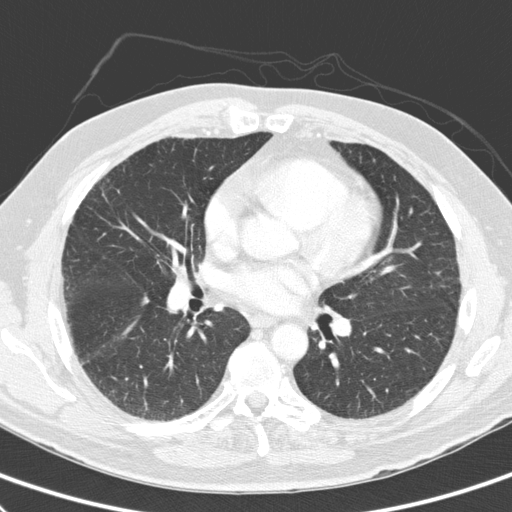
Chest CT, axial plane, 120 kVp, kernel D. Slice 157/300 from the bottom of the scan; thickness 2.00 mm; image width 339 mm.
Pulmonary nodule outlined by three of the four readers; box left=140, top=296, right=150, bottom=306 (the union of the readers' outlines on this slice); longest diameter on this slice 7.6 mm on average over the three outlines (7.4–8.1 mm). Ratings, by the readers' most common answer with dissent counted, for the whole nodule: texture 5/5 (solid), all three readers agreeing; margin 4/5 from all three readers; most readers (two of three) put sphericity at 4/5, others 3/5 (ovoid) (one); calcification absent from all three readers; internal structure soft tissue from all three readers; subtlety 4/5 by two of three readers; the rest gave 5/5 (one); most readers (two of three) put malignancy likelihood at 3/5, others 4/5 (one). Scale key (1–5): texture non-solid→solid, margin indistinct→circumscribed, sphericity linear→round, subtlety extremely subtle→obvious, malignancy likelihood highly unlikely→highly suspicious of cancer. Box edges are in pixels from the top-left corner of the image.